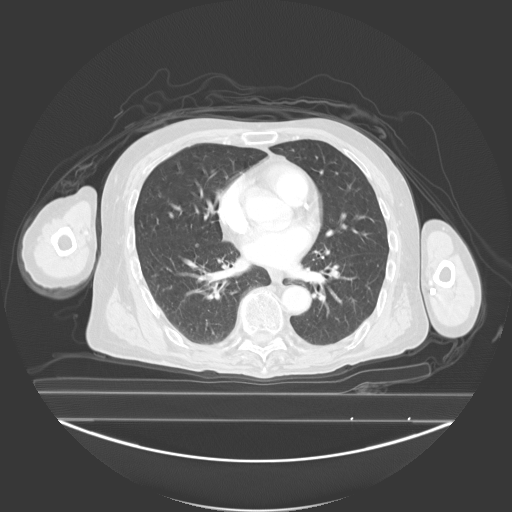
Axial slice 112 of 278 of a chest CT (slice 1 is the lowest), reconstructed with the B40s kernel at 130 kVp; 3.00 mm slice thickness and 500 mm image width.
Pulmonary nodule outlined by three of the four readers; box left=195, top=243, right=199, bottom=248 (the union of the readers' outlines on this slice); median longest diameter on this slice 5.3 mm (readers' outlines 4.9–5.5 mm). Ratings, median across the readers with their spread, for the whole nodule: texture 3/5 (part-solid) at the median of three readers, spread 1/5 (non-solid) to 5/5 (solid); margin 4/5 at the median of three readers, spread 3/5 to 5/5 (circumscribed); sphericity 5/5 (round) from all three readers; calcification absent from all three readers; internal structure soft tissue, all three readers agreeing; subtlety 3/5 at the median of three readers, spread 2–4; median malignancy likelihood 2/5 (readers ranged 2–3). Scale key (1–5): texture non-solid→solid, margin indistinct→circumscribed, sphericity linear→round, subtlety extremely subtle→obvious, malignancy likelihood highly unlikely→highly suspicious of cancer. Box edges are in pixels from the top-left corner of the image.